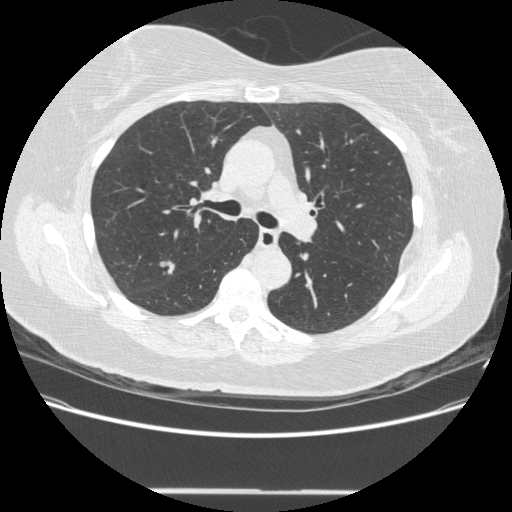
One axial slice (296 of 481, counting up from the lowest) of a chest CT acquired at 120 kVp with the STANDARD kernel; the image is 380 mm wide and the slice is 1.25 mm thick.
Pulmonary nodule, outlined by three of the four readers. Box on this slice left=159, top=260, right=175, bottom=275, the union of the readers' outlines on this slice; median longest diameter on this slice 13.2 mm (readers' outlines 12.6–14.7 mm). Ratings, median across the readers with their spread, for the whole nodule: texture 4/5 from all three readers; median margin 4/5 (readers ranged 3/5 to 4/5); sphericity 3/5 (ovoid) at the median of three readers, spread 3/5 (ovoid) to 4/5; calcification absent, all three readers agreeing; internal structure soft tissue from all three readers; subtlety 4/5 at the median of three readers, spread 4–5; median malignancy likelihood 5/5 (readers ranged 4–5). Scale key (1–5): texture non-solid→solid, margin indistinct→circumscribed, sphericity linear→round, subtlety extremely subtle→obvious, malignancy likelihood highly unlikely→highly suspicious of cancer. Box edges are in pixels from the top-left corner of the image.